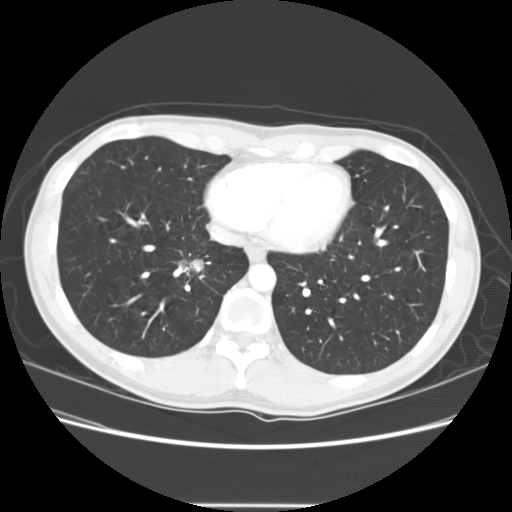
Chest CT, axial plane, 120 kVp, kernel STANDARD. Slice 47/141 from the bottom of the scan; thickness 2.50 mm; image width 360 mm.
Pulmonary nodule, outlined four times (the source holds one more outline, not used), three of them on this slice. Box on this slice left=177, top=256, right=205, bottom=274, the union of the readers' outlines on this slice; longest diameter on this slice 18.4 mm on average over the three outlines (17.6–19.1 mm). The readers' prevailing ratings and who disagreed, for the whole nodule: texture 5/5 (solid) from all four readers; most readers (three of four) put margin at 3/5, others 1/5 (indistinct) (one); sphericity split among the readers: 3/5 (ovoid) (two), 4/5 (two); calcification absent, all four readers agreeing; internal structure split among the readers: air (two), soft tissue (two); subtlety 5/5, all four readers agreeing; malignancy likelihood 5/5, all four readers agreeing. Scale key (1–5): texture non-solid→solid, margin indistinct→circumscribed, sphericity linear→round, subtlety extremely subtle→obvious, malignancy likelihood highly unlikely→highly suspicious of cancer. Box edges are in pixels from the top-left corner of the image.